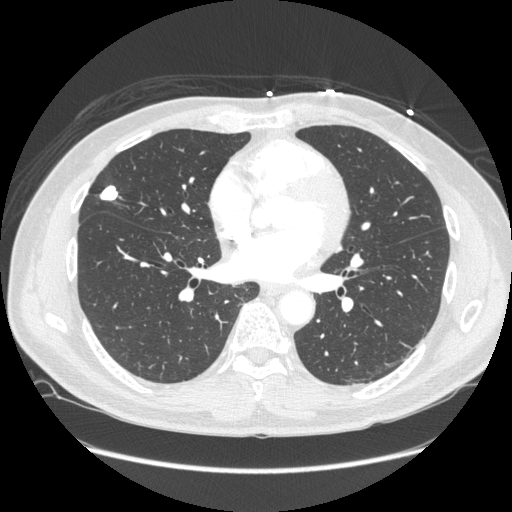
Axial chest CT slice 110 of 261 (counted from the lowest slice); 1.25 mm thick, image width 400 mm. Pulmonary nodule outlined by all four readers; box left=99, top=185, right=119, bottom=201 (the union of the readers' outlines on this slice); longest diameter on this slice 15.7 mm on average over the four outlines (15.2–16.6 mm). The readers' prevailing ratings and who disagreed, for the whole nodule: texture 5/5 (solid) from all four readers; margin 5/5 (circumscribed) by three of four readers; the rest gave 4/5 (one); sphericity 3/5 (ovoid) by two of four readers; the rest gave 4/5 (one), 5/5 (round) (one); calcification solid calcification by three of four readers, absent (one); internal structure soft tissue from all four readers; subtlety 5/5, all four readers agreeing; malignancy likelihood 1/5 by three of four readers; the rest gave 4/5 (one). Scale key (1–5): texture non-solid→solid, margin indistinct→circumscribed, sphericity linear→round, subtlety extremely subtle→obvious, malignancy likelihood highly unlikely→highly suspicious of cancer. Box edges are in pixels from the top-left corner of the image.
Acquired at 120 kVp and reconstructed with the STANDARD kernel.